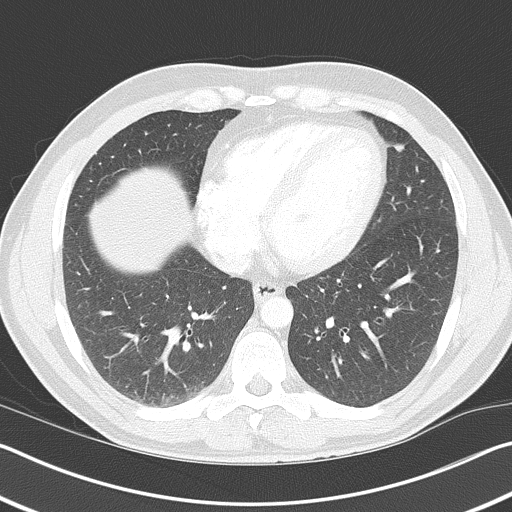
Axial slice 186 of 368 of a chest CT (slice 1 is the lowest), reconstructed with the B70f kernel at 120 kVp; 2.00 mm slice thickness and 338 mm image width.
Pulmonary nodule at left=392, top=143, right=404, bottom=152 (box = that reader's outline on this slice), outlined by one of the four readers; longest diameter on this slice 8.4 mm. Ratings by that reader, for the whole nodule: texture 1/5 (non-solid); margin 2/5; sphericity 5/5 (round); calcification absent; internal structure soft tissue; subtlety 1/5; malignancy likelihood 2/5. Scale key (1–5): texture non-solid→solid, margin indistinct→circumscribed, sphericity linear→round, subtlety extremely subtle→obvious, malignancy likelihood highly unlikely→highly suspicious of cancer. Box edges are in pixels from the top-left corner of the image.